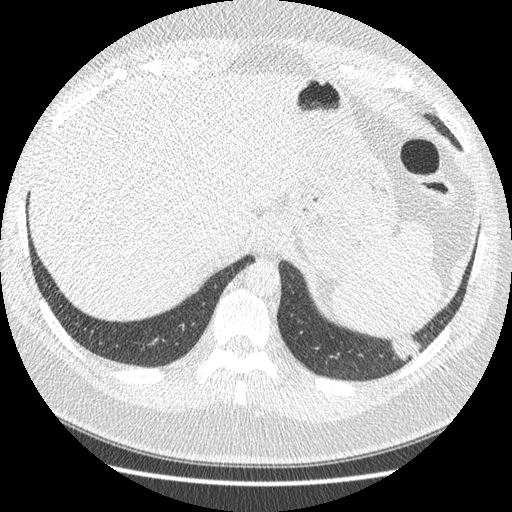
One axial slice (41 of 421, counting up from the lowest) of a chest CT acquired at 120 kVp with the STANDARD kernel; the image is 360 mm wide and the slice is 1.25 mm thick.
Pulmonary nodule, outlined four times (the source holds four more outlines, not used). Box on this slice left=391, top=336, right=422, bottom=361, the union of the readers' outlines on this slice; median longest diameter on this slice 21.3 mm (readers' outlines 20.0–22.5 mm). Median ratings and the readers' spread, for the whole nodule: median texture 5/5 (solid) (readers ranged 4/5 to 5/5 (solid)); median margin 4/5 (readers ranged 3/5 to 4/5); median sphericity 2.5/5 (readers ranged 2/5 to 4/5); calcification absent, all four readers agreeing; internal structure soft tissue from all four readers; subtlety 5/5 at the median of four readers, spread 4–5; median malignancy likelihood 3.5/5 (readers ranged 2–5). Scale key (1–5): texture non-solid→solid, margin indistinct→circumscribed, sphericity linear→round, subtlety extremely subtle→obvious, malignancy likelihood highly unlikely→highly suspicious of cancer. Box edges are in pixels from the top-left corner of the image.